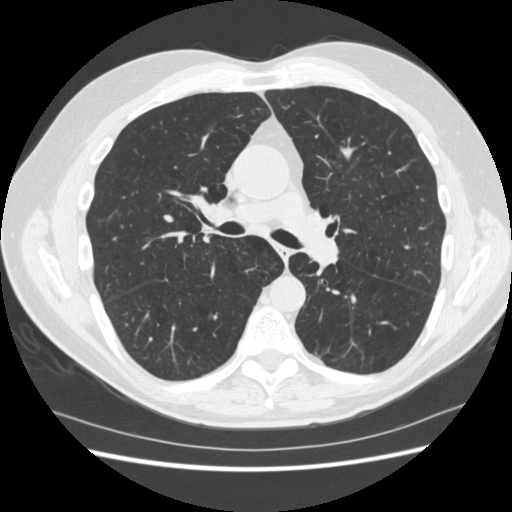
Axial chest CT slice 250 of 481 (counted from the lowest slice); 1.25 mm thick, image width 360 mm. The readers outlined no nodule of 3 mm or more on this slice.
Tube voltage 120 kVp; convolution kernel STANDARD.